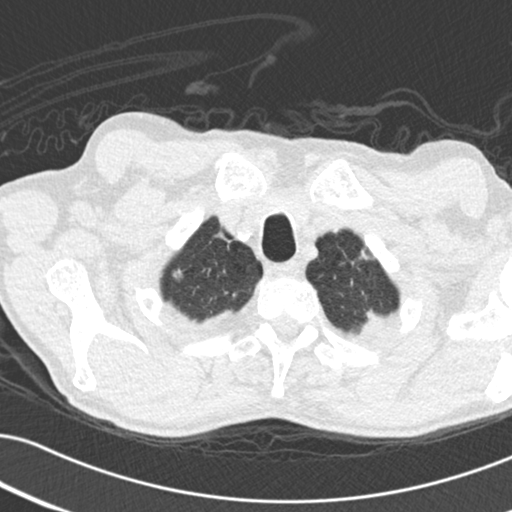
Axial chest CT slice 193 of 209 (counted from the lowest slice); tube voltage 120 kVp, convolution kernel B30f; slices 2.00 mm thick, image width 320 mm.
Pulmonary nodule at left=170, top=268, right=184, bottom=282 (box = the union of the readers' outlines on this slice), outlined by two of the four readers; longest diameter on this slice 9.0 mm on average over the two outlines (8.4–9.5 mm). Ratings, by the readers' most common answer with dissent counted, for the whole nodule: texture split among the readers: 1/5 (non-solid) (one), 4/5 (one); margin split among the readers: 2/5 (one), 4/5 (one); sphericity split among the readers: 3/5 (ovoid) (one), 4/5 (one); calcification absent from both readers; internal structure soft tissue, both readers agreeing; subtlety split among the readers: 3/5 (one), 4/5 (one); malignancy likelihood split among the readers: 3/5 (one), 4/5 (one). Scale key (1–5): texture non-solid→solid, margin indistinct→circumscribed, sphericity linear→round, subtlety extremely subtle→obvious, malignancy likelihood highly unlikely→highly suspicious of cancer. Box edges are in pixels from the top-left corner of the image.